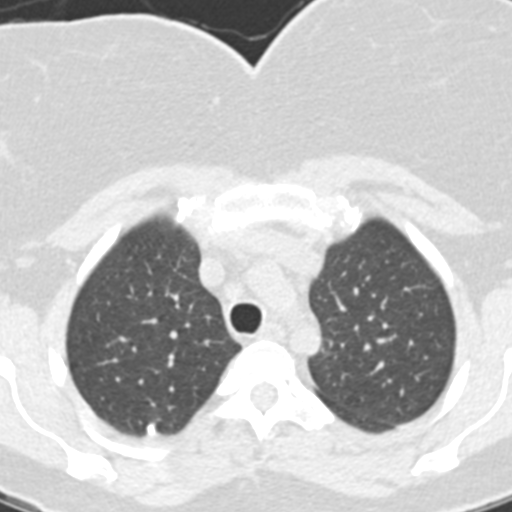
Axial chest CT slice 155 of 331 (counted from the lowest slice); tube voltage 130 kVp, convolution kernel B20s; slices 1.25 mm thick, image width 254 mm.
Pulmonary nodule at left=146, top=422, right=156, bottom=436 (box = the union of the readers' outlines on this slice), outlined by all four readers; longest diameter on this slice 5.8 mm on average over the four outlines (4.7–7.1 mm). Ratings, by the readers' most common answer with dissent counted, for the whole nodule: texture 5/5 (solid) from all four readers; margin 5/5 (circumscribed), all four readers agreeing; sphericity 5/5 (round) by three of four readers; the rest gave 4/5 (one); calcification solid calcification by three of four readers, central calcification (one); internal structure soft tissue, all four readers agreeing; most readers (three of four) put subtlety at 5/5, others 4/5 (one); malignancy likelihood 1/5 from all four readers. Scale key (1–5): texture non-solid→solid, margin indistinct→circumscribed, sphericity linear→round, subtlety extremely subtle→obvious, malignancy likelihood highly unlikely→highly suspicious of cancer. Box edges are in pixels from the top-left corner of the image.